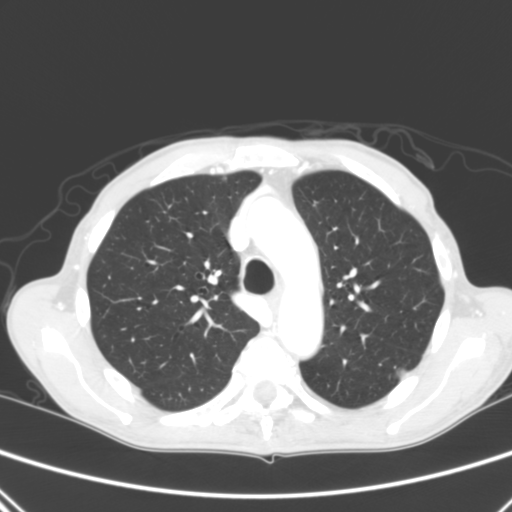
Slice 207/290 of a chest CT, counting up from the lowest; image width 327 mm, slice thickness 2.00 mm. Two pulmonary nodules on this slice, listed from the image's left to its right. (1) Pulmonary nodule, outlined by two of the four readers. Box on this slice left=221, top=176, right=226, bottom=180, the union of the readers' outlines on this slice; longest diameter on this slice 3.2 mm on average over the two outlines (2.6–3.7 mm). Ratings, by the readers' most common answer with dissent counted, for the whole nodule: texture 5/5 (solid), both readers agreeing; margin 5/5 (circumscribed) from both readers; sphericity split among the readers: 4/5 (one), 5/5 (round) (one); calcification absent from both readers; internal structure soft tissue, both readers agreeing; subtlety split among the readers: 4/5 (one), 5/5 (one); malignancy likelihood split among the readers: 2/5 (one), 3/5 (one). (2) Pulmonary nodule outlined by all four readers, three of them on this slice; box left=395, top=367, right=412, bottom=380 (the union of the readers' outlines on this slice); longest diameter on this slice 8.7–9.9 mm across the three outlines. The readers' ratings, as ranges where they differ, for the whole nodule: texture from 4/5 to 5/5 (solid) across the four readers; margin from 4/5 to 5/5 (circumscribed) across the four readers; sphericity from 3/5 (ovoid) to 5/5 (round) across the four readers; calcification: absent (three), laminated calcification (one); internal structure soft tissue, all four readers agreeing; subtlety 4–5/5 (the readers disagree); malignancy likelihood rated between 2 and 5 out of 5 by the four readers. Scale key (1–5): texture non-solid→solid, margin indistinct→circumscribed, sphericity linear→round, subtlety extremely subtle→obvious, malignancy likelihood highly unlikely→highly suspicious of cancer. Box edges are in pixels from the top-left corner of the image.
Tube voltage 120 kVp; convolution kernel B.